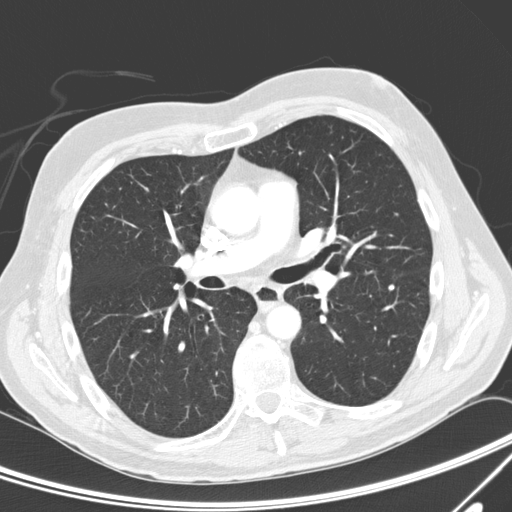
Chest CT, axial plane, 120 kVp, kernel D. Slice 153/300 from the bottom of the scan; thickness 2.00 mm; image width 347 mm.
Pulmonary nodule at left=388, top=284, right=395, bottom=291 (box = the union of the readers' outlines on this slice), outlined by all four readers; longest diameter on this slice 5.2–5.8 mm across the four outlines. Ratings across the readers, for the whole nodule: texture 5/5 (solid) from all four readers; margin 5/5 (circumscribed) from all four readers; sphericity from 4/5 to 5/5 (round) across the four readers; calcification: solid calcification (three), absent (one); internal structure soft tissue, all four readers agreeing; subtlety from 4/5 to 5/5 across the four readers; malignancy likelihood rated between 1 and 2 out of 5 by the four readers. Scale key (1–5): texture non-solid→solid, margin indistinct→circumscribed, sphericity linear→round, subtlety extremely subtle→obvious, malignancy likelihood highly unlikely→highly suspicious of cancer. Box edges are in pixels from the top-left corner of the image.